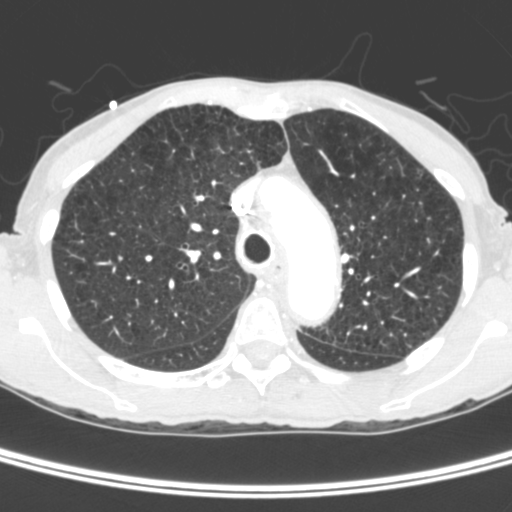
This is axial slice 281 of 400 (slice 1 is the lowest) of a chest CT; the image is 270 mm wide and the slice is 1.50 mm thick. Pulmonary nodule outlined by one of the four readers; box left=118, top=255, right=122, bottom=262 (that reader's outline on this slice); longest diameter on this slice 4.3 mm. Ratings by that reader, for the whole nodule: texture 5/5 (solid); margin 4/5; sphericity 4/5; calcification absent; internal structure soft tissue; subtlety 4/5; malignancy likelihood 3/5. Scale key (1–5): texture non-solid→solid, margin indistinct→circumscribed, sphericity linear→round, subtlety extremely subtle→obvious, malignancy likelihood highly unlikely→highly suspicious of cancer. Box edges are in pixels from the top-left corner of the image.
Scan settings: 120 kVp, C reconstruction kernel.